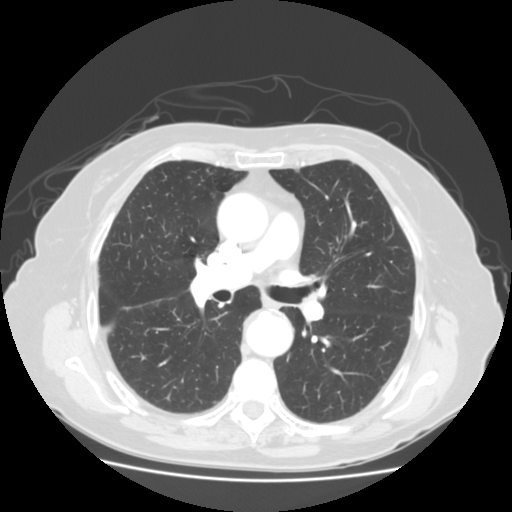
This is axial slice 70 of 119 (slice 1 is the lowest) of a chest CT; the image is 360 mm wide and the slice is 2.50 mm thick. No nodule of 3 mm or larger was outlined by any of the four readers on this slice.
Scan settings: 120 kVp, STANDARD reconstruction kernel.